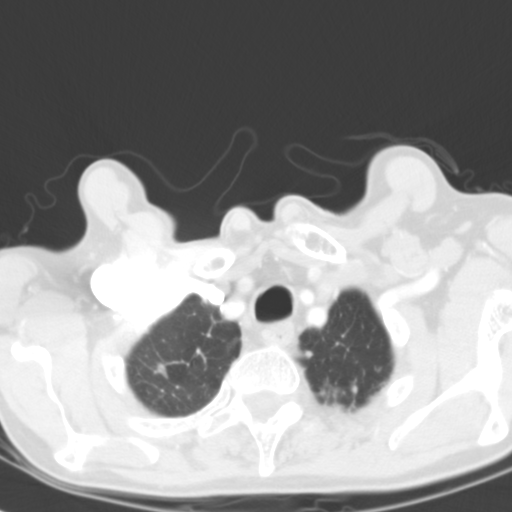
This is axial slice 103 of 116 (slice 1 is the lowest) of a chest CT; the image is 280 mm wide and the slice is 3.00 mm thick. Pulmonary nodule outlined by two of the four readers; box left=305, top=350, right=313, bottom=359 (the union of the readers' outlines on this slice); longest diameter on this slice 5.1 mm on average over the two outlines (5.0–5.2 mm). Ratings, by the readers' most common answer with dissent counted, for the whole nodule: texture 5/5 (solid), both readers agreeing; margin 5/5 (circumscribed) from both readers; sphericity 5/5 (round), both readers agreeing; calcification absent, both readers agreeing; internal structure soft tissue, both readers agreeing; subtlety split among the readers: 4/5 (one), 5/5 (one); malignancy likelihood split among the readers: 1/5 (one), 3/5 (one). Scale key (1–5): texture non-solid→solid, margin indistinct→circumscribed, sphericity linear→round, subtlety extremely subtle→obvious, malignancy likelihood highly unlikely→highly suspicious of cancer. Box edges are in pixels from the top-left corner of the image.
Scan settings: 120 kVp, B31f reconstruction kernel.